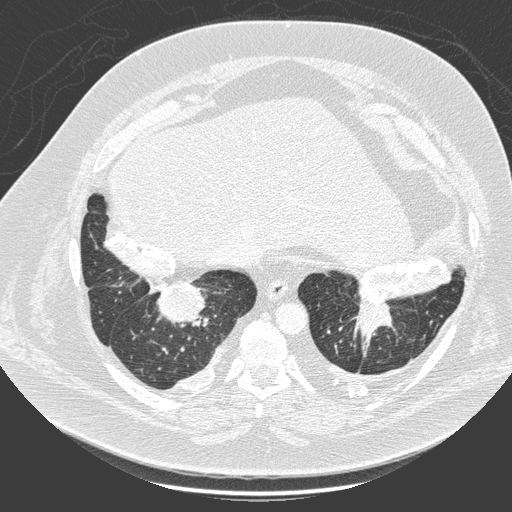
Axial chest CT slice 58 of 280 (counted from the lowest slice); tube voltage 140 kVp, convolution kernel D; slices 1.00 mm thick, image width 410 mm.
Pulmonary nodule at left=158, top=285, right=205, bottom=327 (box = that reader's outline on this slice), outlined by one of the four readers; longest diameter on this slice 45.1 mm. Ratings by that reader, for the whole nodule: texture 5/5 (solid); margin 4/5; sphericity 5/5 (round); calcification non-central calcification; internal structure soft tissue; subtlety 5/5; malignancy likelihood 5/5. Scale key (1–5): texture non-solid→solid, margin indistinct→circumscribed, sphericity linear→round, subtlety extremely subtle→obvious, malignancy likelihood highly unlikely→highly suspicious of cancer. Box edges are in pixels from the top-left corner of the image.